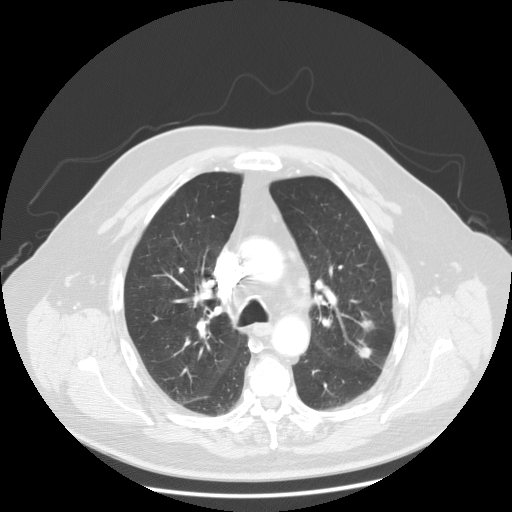
Axial chest CT slice 88 of 133 (counted from the lowest slice); tube voltage 120 kVp, convolution kernel STANDARD; slices 2.50 mm thick, image width 420 mm.
Two pulmonary nodules on this slice, listed from the image's left to its right. (1) Pulmonary nodule at left=355, top=345, right=372, bottom=359 (box = the union of the readers' outlines on this slice), outlined by all four readers; the four outlines give a longest diameter on this slice between 11.4 and 16.2 mm. Ratings across the readers, for the whole nodule: texture from 4/5 to 5/5 (solid) across the four readers; margin from 4/5 to 5/5 (circumscribed) across the four readers; sphericity from 3/5 (ovoid) to 5/5 (round) across the four readers; calcification absent, all four readers agreeing; internal structure soft tissue, all four readers agreeing; subtlety rated between 3 and 5 out of 5 by the four readers; malignancy likelihood rated between 2 and 5 out of 5 by the four readers. (2) Pulmonary nodule outlined by all four readers; box left=358, top=320, right=377, bottom=332 (the union of the readers' outlines on this slice); median longest diameter on this slice 12.6 mm (readers' outlines 11.0–13.7 mm). Ratings, median across the readers with their spread, for the whole nodule: texture 5/5 (solid), all four readers agreeing; median margin 5/5 (circumscribed) (readers ranged 4/5 to 5/5 (circumscribed)); sphericity 4.5/5 at the median of four readers, spread 3/5 (ovoid) to 5/5 (round); calcification absent, all four readers agreeing; internal structure soft tissue, all four readers agreeing; median subtlety 4.5/5 (readers ranged 3–5); median malignancy likelihood 4.5/5 (readers ranged 2–5). Scale key (1–5): texture non-solid→solid, margin indistinct→circumscribed, sphericity linear→round, subtlety extremely subtle→obvious, malignancy likelihood highly unlikely→highly suspicious of cancer. Box edges are in pixels from the top-left corner of the image.